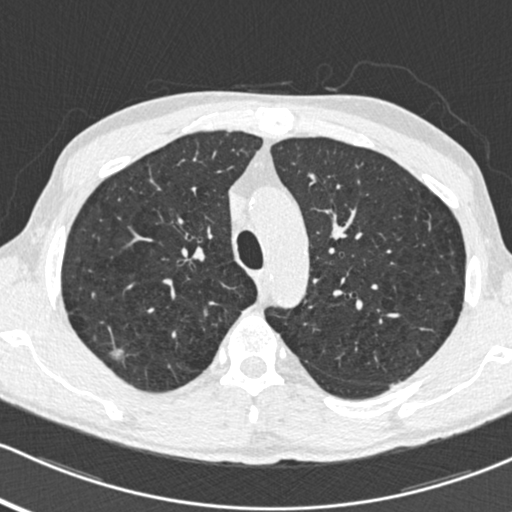
Chest CT, axial plane, 120 kVp, kernel B30f. Slice 371/483 from the bottom of the scan; thickness 0.75 mm; image width 316 mm.
Pulmonary nodule outlined by three of the four readers; box left=109, top=348, right=124, bottom=361 (the union of the readers' outlines on this slice); median longest diameter on this slice 9.7 mm (readers' outlines 9.3–9.8 mm). Median ratings and the readers' spread, for the whole nodule: texture 2/5 at the median of three readers, spread 2/5 to 3/5 (part-solid); margin 2/5 at the median of three readers, spread 1/5 (indistinct) to 2/5; median sphericity 3/5 (ovoid) (readers ranged 3/5 (ovoid) to 4/5); calcification absent, all three readers agreeing; internal structure soft tissue from all three readers; median subtlety 4/5 (readers ranged 2–4); malignancy likelihood 3/5 at the median of three readers, spread 3–5. Scale key (1–5): texture non-solid→solid, margin indistinct→circumscribed, sphericity linear→round, subtlety extremely subtle→obvious, malignancy likelihood highly unlikely→highly suspicious of cancer. Box edges are in pixels from the top-left corner of the image.